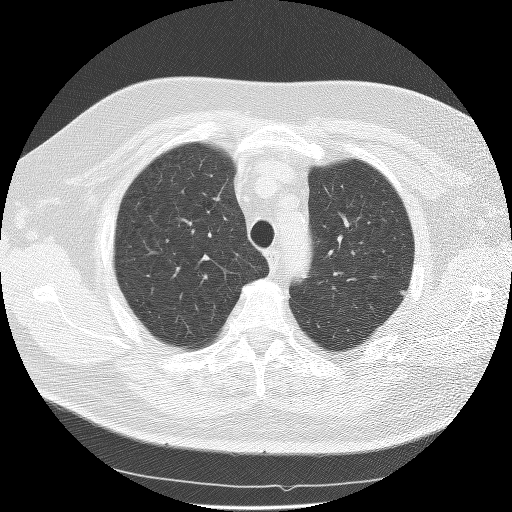
Axial chest CT slice 115 of 139 (counted from the lowest slice); 2.50 mm thick, image width 376 mm. Pulmonary nodule at left=400, top=290, right=406, bottom=297 (box = the union of the readers' outlines on this slice), outlined by three of the four readers; longest diameter on this slice 3.7–5.9 mm across the three outlines. Ratings across the readers, for the whole nodule: texture from 2/5 to 5/5 (solid) across the three readers; margin from 3/5 to 4/5 across the three readers; sphericity from 3/5 (ovoid) to 5/5 (round) across the three readers; calcification absent from all three readers; internal structure soft tissue from all three readers; subtlety 2–5/5 (the readers disagree); malignancy likelihood 2–3/5 (the readers disagree). Scale key (1–5): texture non-solid→solid, margin indistinct→circumscribed, sphericity linear→round, subtlety extremely subtle→obvious, malignancy likelihood highly unlikely→highly suspicious of cancer. Box edges are in pixels from the top-left corner of the image.
Tube voltage 140 kVp; convolution kernel BONE.